Axial slice 83 of 209 of a chest CT (slice 1 is the lowest), reconstructed with the BONE kernel at 120 kVp; 1.25 mm slice thickness and 316 mm image width.
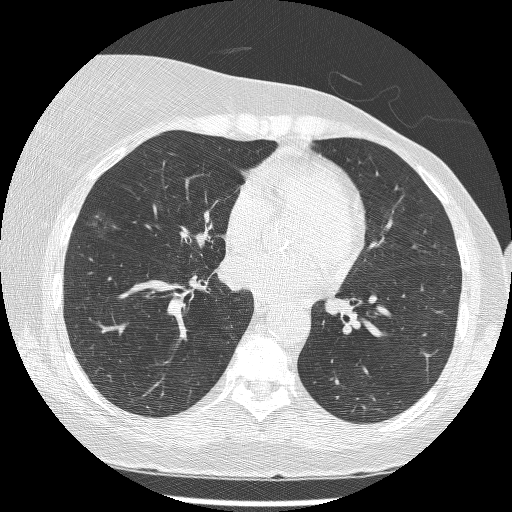
Two pulmonary nodules are outlined on this slice; from the image's left to its right: (1) Pulmonary nodule at left=86, top=210, right=120, bottom=239 (box = the union of the readers' outlines on this slice), outlined by three of the four readers, two of them on this slice; median longest diameter on this slice 20.2 mm (readers' outlines 19.0–21.3 mm). Ratings, median across the readers with their spread, for the whole nodule: texture 1/5 (non-solid), all three readers agreeing; margin 1/5 (indistinct), all three readers agreeing; sphericity 4/5 at the median of three readers, spread 3/5 (ovoid) to 4/5; calcification absent, all three readers agreeing; internal structure soft tissue from all three readers; median subtlety 2/5 (readers ranged 1–3); median malignancy likelihood 4/5 (readers ranged 3–5). (2) Pulmonary nodule at left=195, top=224, right=212, bottom=249 (box = the union of the readers' outlines on this slice), outlined by three of the four readers; the three outlines give a longest diameter on this slice between 10.0 and 14.2 mm. The readers' ratings, as ranges where they differ, for the whole nodule: texture 5/5 (solid) from all three readers; margin from 4/5 to 5/5 (circumscribed) across the three readers; sphericity from 3/5 (ovoid) to 4/5 across the three readers; calcification absent from all three readers; internal structure soft tissue from all three readers; subtlety 5/5, all three readers agreeing; malignancy likelihood 5/5, all three readers agreeing. Scale key (1–5): texture non-solid→solid, margin indistinct→circumscribed, sphericity linear→round, subtlety extremely subtle→obvious, malignancy likelihood highly unlikely→highly suspicious of cancer. Box edges are in pixels from the top-left corner of the image.